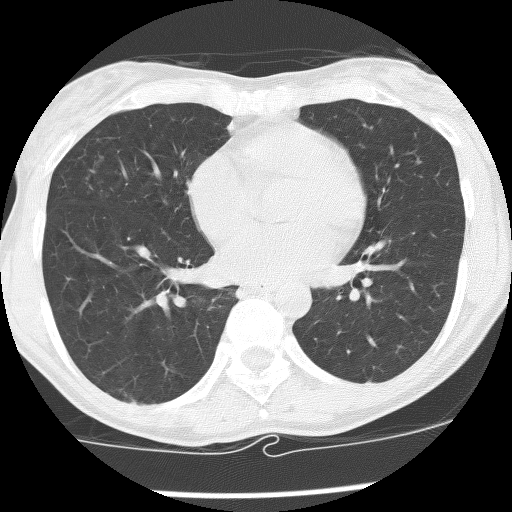
Axial chest CT slice 65 of 131 (counted from the lowest slice); tube voltage 140 kVp, convolution kernel BONE; slices 2.50 mm thick, image width 280 mm.
Pulmonary nodule, outlined by one of the four readers. Box on this slice left=129, top=401, right=135, bottom=405, that reader's outline on this slice; longest diameter on this slice 3.7 mm. That reader's ratings, for the whole nodule: texture 4/5; margin 4/5; sphericity 3/5 (ovoid); calcification absent; internal structure soft tissue; subtlety 3/5; malignancy likelihood 1/5. Scale key (1–5): texture non-solid→solid, margin indistinct→circumscribed, sphericity linear→round, subtlety extremely subtle→obvious, malignancy likelihood highly unlikely→highly suspicious of cancer. Box edges are in pixels from the top-left corner of the image.